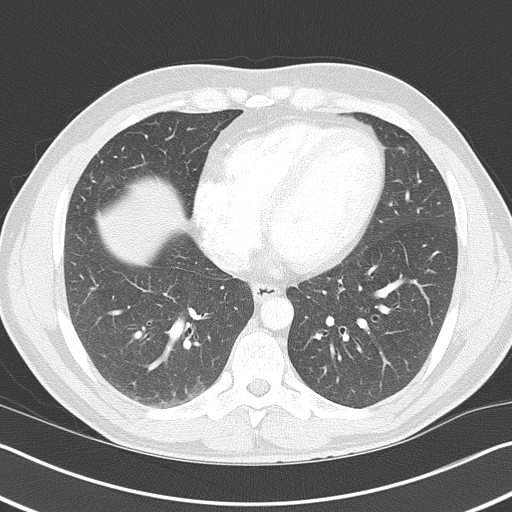
Slice 189/368 of a chest CT, counting up from the lowest; image width 338 mm, slice thickness 2.00 mm. Pulmonary nodule outlined by one of the four readers; box left=399, top=148, right=406, bottom=152 (that reader's outline on this slice); longest diameter on this slice 5.3 mm. Ratings by that reader, for the whole nodule: texture 1/5 (non-solid); margin 2/5; sphericity 5/5 (round); calcification absent; internal structure soft tissue; subtlety 1/5; malignancy likelihood 2/5. Scale key (1–5): texture non-solid→solid, margin indistinct→circumscribed, sphericity linear→round, subtlety extremely subtle→obvious, malignancy likelihood highly unlikely→highly suspicious of cancer. Box edges are in pixels from the top-left corner of the image.
Scan settings: 120 kVp, B70f reconstruction kernel.